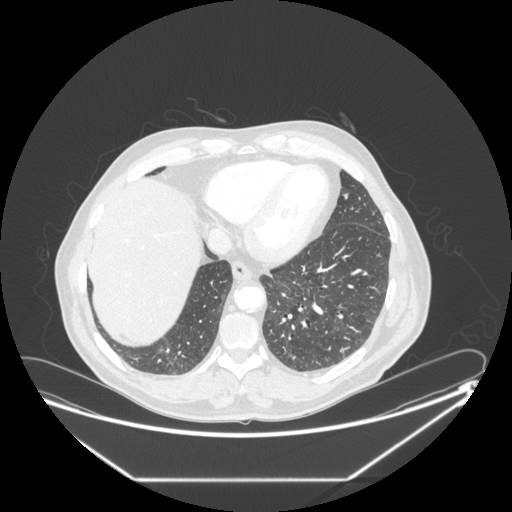
One axial slice (96 of 277, counting up from the lowest) of a chest CT acquired at 120 kVp with the STANDARD kernel; the image is 450 mm wide and the slice is 1.25 mm thick.
Pulmonary nodule, outlined by two of the four readers. Box on this slice left=342, top=192, right=349, bottom=199, the union of the readers' outlines on this slice; longest diameter on this slice 6.9 mm on average over the two outlines (6.7–7.1 mm). Ratings, by the readers' most common answer with dissent counted, for the whole nodule: texture split among the readers: 4/5 (one), 5/5 (solid) (one); margin split among the readers: 3/5 (one), 5/5 (circumscribed) (one); sphericity split among the readers: 2/5 (one), 4/5 (one); calcification absent, both readers agreeing; internal structure soft tissue from both readers; subtlety split among the readers: 3/5 (one), 5/5 (one); malignancy likelihood 2/5 from both readers. Scale key (1–5): texture non-solid→solid, margin indistinct→circumscribed, sphericity linear→round, subtlety extremely subtle→obvious, malignancy likelihood highly unlikely→highly suspicious of cancer. Box edges are in pixels from the top-left corner of the image.